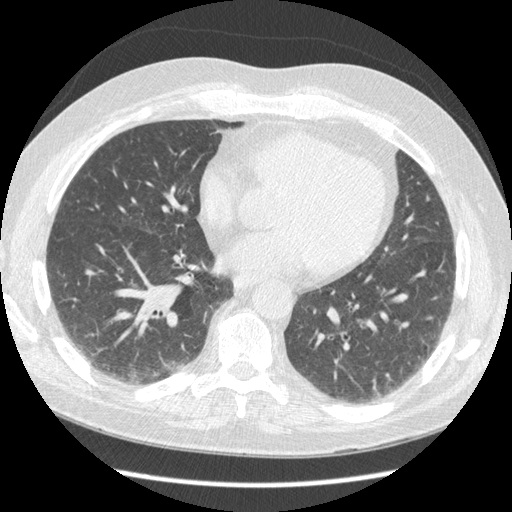
Axial chest CT slice 163 of 429 (counted from the lowest slice); 1.25 mm thick, image width 360 mm. Pulmonary nodule at left=385, top=372, right=390, bottom=378 (box = the union of the readers' outlines on this slice), outlined by all four readers, three of them on this slice; longest diameter on this slice 4.0 mm on average over the three outlines (3.5–4.5 mm). The readers' prevailing ratings and who disagreed, for the whole nodule: texture 5/5 (solid), all four readers agreeing; margin 4/5 by two of four readers; the rest gave 3/5 (one), 5/5 (circumscribed) (one); sphericity 4/5 by two of four readers; the rest gave 3/5 (ovoid) (one), 5/5 (round) (one); calcification absent, all four readers agreeing; internal structure soft tissue, all four readers agreeing; subtlety 3/5 by two of four readers; the rest gave 4/5 (one), 5/5 (one); malignancy likelihood 3/5 by two of four readers; the rest gave 2/5 (one), 4/5 (one). Scale key (1–5): texture non-solid→solid, margin indistinct→circumscribed, sphericity linear→round, subtlety extremely subtle→obvious, malignancy likelihood highly unlikely→highly suspicious of cancer. Box edges are in pixels from the top-left corner of the image.
Acquired at 120 kVp and reconstructed with the STANDARD kernel.